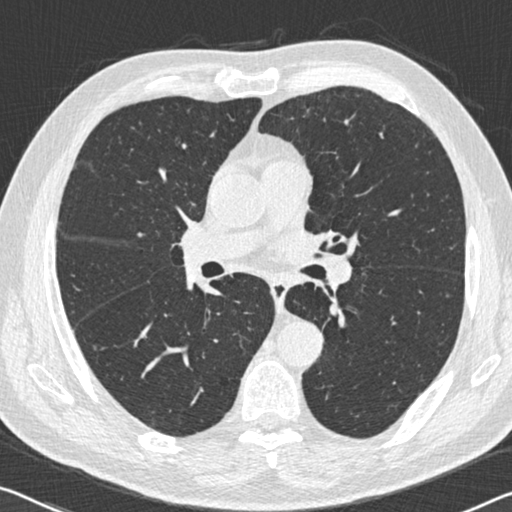
Chest CT, axial plane, 120 kVp, kernel B30f. Slice 329/536 from the bottom of the scan; thickness 0.75 mm; image width 336 mm.
Pulmonary nodule, outlined by two of the four readers. Box on this slice left=137, top=231, right=144, bottom=238, the union of the readers' outlines on this slice; longest diameter on this slice 4.7 mm on average over the two outlines (4.6–4.8 mm). Ratings, by the readers' most common answer with dissent counted, for the whole nodule: texture 5/5 (solid), both readers agreeing; margin 5/5 (circumscribed) from both readers; sphericity split among the readers: 4/5 (one), 5/5 (round) (one); calcification solid calcification from both readers; internal structure soft tissue from both readers; subtlety 5/5 from both readers; malignancy likelihood 1/5 from both readers. Scale key (1–5): texture non-solid→solid, margin indistinct→circumscribed, sphericity linear→round, subtlety extremely subtle→obvious, malignancy likelihood highly unlikely→highly suspicious of cancer. Box edges are in pixels from the top-left corner of the image.